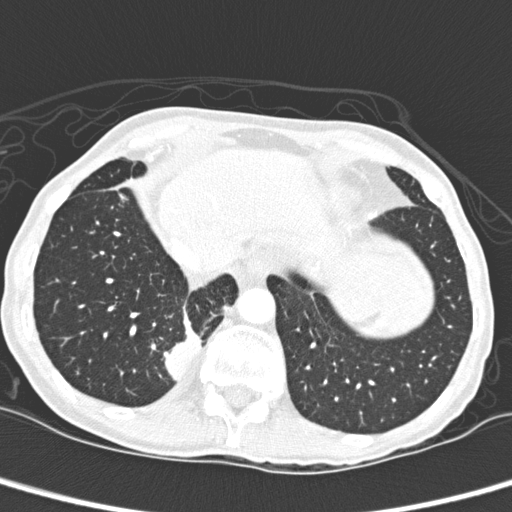
Chest CT, axial plane, 120 kVp, kernel D. Slice 53/280 from the bottom of the scan; thickness 1.00 mm; image width 289 mm.
Pulmonary nodule at left=166, top=329, right=202, bottom=380 (box = the union of the readers' outlines on this slice), outlined by two of the four readers; median longest diameter on this slice 29.9 mm (readers' outlines 29.6–30.2 mm). Ratings, median across the readers with their spread, for the whole nodule: texture 5/5 (solid), both readers agreeing; margin 4/5 from both readers; sphericity 3/5 (ovoid), both readers agreeing; calcification absent, both readers agreeing; internal structure soft tissue from both readers; subtlety 5/5, both readers agreeing; median malignancy likelihood 2.5/5 (readers ranged 2–3). Scale key (1–5): texture non-solid→solid, margin indistinct→circumscribed, sphericity linear→round, subtlety extremely subtle→obvious, malignancy likelihood highly unlikely→highly suspicious of cancer. Box edges are in pixels from the top-left corner of the image.